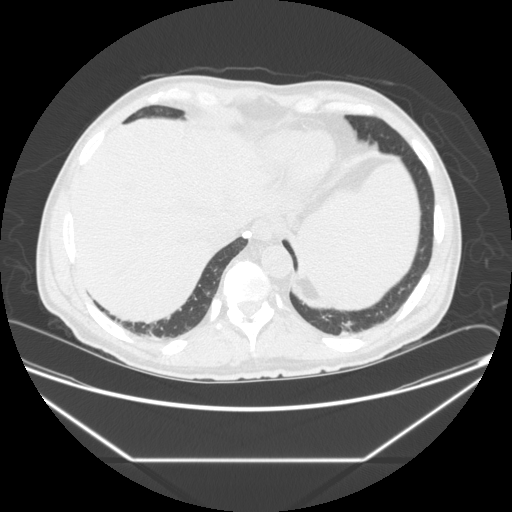
One axial slice (54 of 251, counting up from the lowest) of a chest CT acquired at 120 kVp with the STANDARD kernel; the image is 414 mm wide and the slice is 1.25 mm thick.
Pulmonary nodule outlined by one of the four readers; box left=242, top=231, right=252, bottom=239 (that reader's outline on this slice); longest diameter on this slice 9.0 mm. That reader's ratings, for the whole nodule: texture 5/5 (solid); margin 5/5 (circumscribed); sphericity 5/5 (round); calcification solid calcification; internal structure soft tissue; subtlety 5/5; malignancy likelihood 1/5. Scale key (1–5): texture non-solid→solid, margin indistinct→circumscribed, sphericity linear→round, subtlety extremely subtle→obvious, malignancy likelihood highly unlikely→highly suspicious of cancer. Box edges are in pixels from the top-left corner of the image.